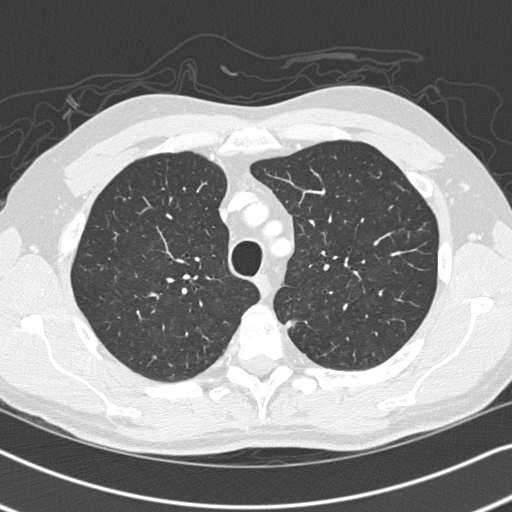
Axial chest CT slice 251 of 326 (counted from the lowest slice); tube voltage 120 kVp, convolution kernel B45f; slices 1.00 mm thick, image width 330 mm.
Pulmonary nodule outlined by three of the four readers; box left=285, top=319, right=297, bottom=330 (the union of the readers' outlines on this slice); median longest diameter on this slice 8.3 mm (readers' outlines 6.9–9.6 mm). Median ratings and the readers' spread, for the whole nodule: texture 5/5 (solid) at the median of three readers, spread 4/5 to 5/5 (solid); margin 4/5 at the median of three readers, spread 3/5 to 5/5 (circumscribed); sphericity 3/5 (ovoid) at the median of three readers, spread 2/5 to 5/5 (round); calcification absent, all three readers agreeing; internal structure soft tissue from all three readers; median subtlety 4/5 (readers ranged 3–5); malignancy likelihood 2/5 at the median of three readers, spread 2–3. Scale key (1–5): texture non-solid→solid, margin indistinct→circumscribed, sphericity linear→round, subtlety extremely subtle→obvious, malignancy likelihood highly unlikely→highly suspicious of cancer. Box edges are in pixels from the top-left corner of the image.